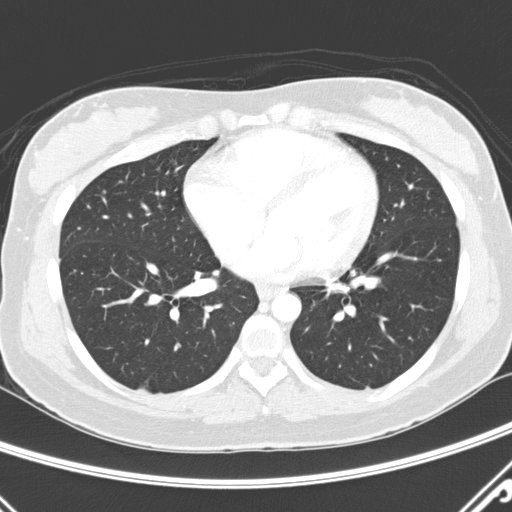
Axial slice 123 of 290 of a chest CT (slice 1 is the lowest), reconstructed with the D kernel at 120 kVp; 2.00 mm slice thickness and 332 mm image width.
Pulmonary nodule at left=102, top=189, right=106, bottom=195 (box = the union of the readers' outlines on this slice), outlined by two of the four readers; longest diameter on this slice 3.7 mm on average over the two outlines (3.3–4.2 mm). Ratings, by the readers' most common answer with dissent counted, for the whole nodule: texture 5/5 (solid) from both readers; margin 5/5 (circumscribed) from both readers; sphericity split among the readers: 3/5 (ovoid) (one), 5/5 (round) (one); calcification absent from both readers; internal structure soft tissue, both readers agreeing; subtlety split among the readers: 3/5 (one), 5/5 (one); malignancy likelihood split among the readers: 1/5 (one), 3/5 (one). Scale key (1–5): texture non-solid→solid, margin indistinct→circumscribed, sphericity linear→round, subtlety extremely subtle→obvious, malignancy likelihood highly unlikely→highly suspicious of cancer. Box edges are in pixels from the top-left corner of the image.